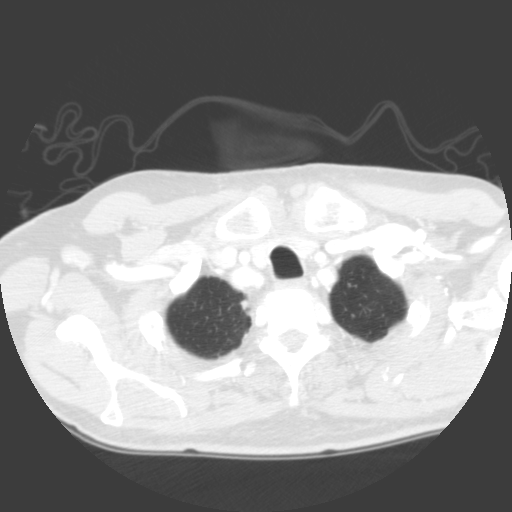
One axial slice (305 of 335, counting up from the lowest) of a chest CT acquired at 120 kVp with the B kernel; the image is 319 mm wide and the slice is 2.00 mm thick.
Pulmonary nodule outlined by one of the four readers; box left=241, top=300, right=249, bottom=311 (that reader's outline on this slice); longest diameter on this slice 7.5 mm. Ratings by that reader, for the whole nodule: texture 4/5; margin 3/5; sphericity 4/5; calcification absent; internal structure soft tissue; subtlety 2/5; malignancy likelihood 1/5. Scale key (1–5): texture non-solid→solid, margin indistinct→circumscribed, sphericity linear→round, subtlety extremely subtle→obvious, malignancy likelihood highly unlikely→highly suspicious of cancer. Box edges are in pixels from the top-left corner of the image.